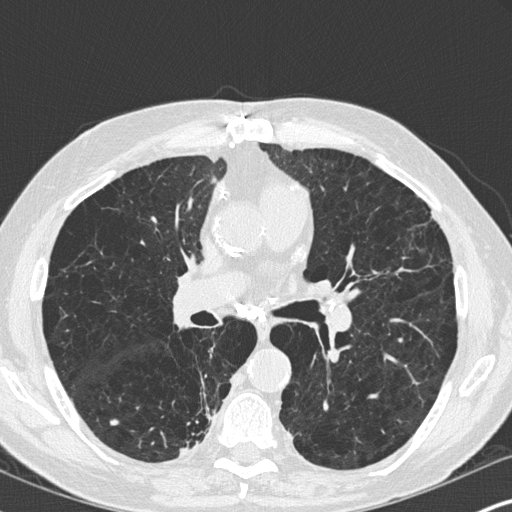
This is axial slice 182 of 347 (slice 1 is the lowest) of a chest CT; the image is 320 mm wide and the slice is 1.00 mm thick. Pulmonary nodule outlined by all four readers; box left=108, top=417, right=120, bottom=426 (the union of the readers' outlines on this slice); longest diameter on this slice 6.9 mm on average over the four outlines (6.2–7.6 mm). Ratings, by the readers' most common answer with dissent counted, for the whole nodule: texture 5/5 (solid) from all four readers; margin 5/5 (circumscribed) from all four readers; sphericity split among the readers: 3/5 (ovoid) (two), 4/5 (two); calcification absent from all four readers; internal structure soft tissue, all four readers agreeing; subtlety split among the readers: 4/5 (two), 5/5 (two); malignancy likelihood 3/5 from all four readers. Scale key (1–5): texture non-solid→solid, margin indistinct→circumscribed, sphericity linear→round, subtlety extremely subtle→obvious, malignancy likelihood highly unlikely→highly suspicious of cancer. Box edges are in pixels from the top-left corner of the image.
Tube voltage 120 kVp; convolution kernel B45f.